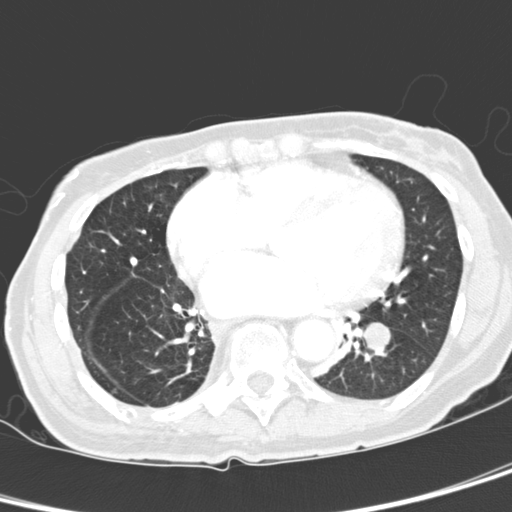
One axial slice (145 of 321, counting up from the lowest) of a chest CT acquired at 120 kVp with the D kernel; the image is 285 mm wide and the slice is 2.00 mm thick.
Pulmonary nodule outlined by all four readers; box left=361, top=322, right=391, bottom=353 (the union of the readers' outlines on this slice); the four outlines give a longest diameter on this slice between 15.7 and 18.0 mm. The readers' ratings, as ranges where they differ, for the whole nodule: texture from 4/5 to 5/5 (solid) across the four readers; margin from 3/5 to 5/5 (circumscribed) across the four readers; sphericity from 4/5 to 5/5 (round) across the four readers; calcification absent from all four readers; internal structure soft tissue, all four readers agreeing; subtlety from 4/5 to 5/5 across the four readers; malignancy likelihood 2–5/5 (the readers disagree). Scale key (1–5): texture non-solid→solid, margin indistinct→circumscribed, sphericity linear→round, subtlety extremely subtle→obvious, malignancy likelihood highly unlikely→highly suspicious of cancer. Box edges are in pixels from the top-left corner of the image.